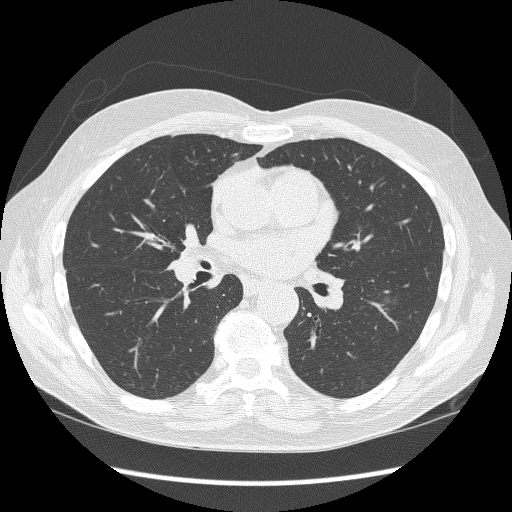
Slice 176/298 of a chest CT, counting up from the lowest; image width 368 mm, slice thickness 1.25 mm. Pulmonary nodule, outlined by two of the four readers. Box on this slice left=382, top=295, right=399, bottom=310, the union of the readers' outlines on this slice; median longest diameter on this slice 12.9 mm (readers' outlines 12.4–13.5 mm). Ratings, median across the readers with their spread, for the whole nodule: texture 1/5 (non-solid) from both readers; median margin 3/5 (readers ranged 1/5 (indistinct) to 5/5 (circumscribed)); median sphericity 2.5/5 (readers ranged 2/5 to 3/5 (ovoid)); calcification absent from both readers; internal structure soft tissue, both readers agreeing; median subtlety 3.5/5 (readers ranged 3–4); median malignancy likelihood 3.5/5 (readers ranged 3–4). Scale key (1–5): texture non-solid→solid, margin indistinct→circumscribed, sphericity linear→round, subtlety extremely subtle→obvious, malignancy likelihood highly unlikely→highly suspicious of cancer. Box edges are in pixels from the top-left corner of the image.
Tube voltage 120 kVp; convolution kernel BONE.